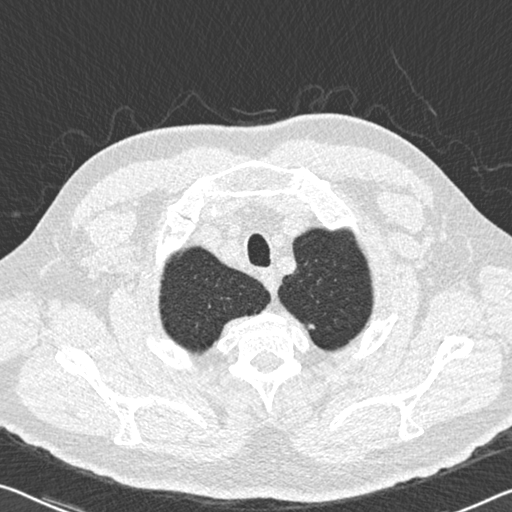
Slice 500/536 of a chest CT, counting up from the lowest; image width 336 mm, slice thickness 0.75 mm. Pulmonary nodule at left=308, top=324, right=316, bottom=329 (box = the union of the readers' outlines on this slice), outlined by three of the four readers; longest diameter on this slice 3.8–5.1 mm across the three outlines. Ratings across the readers, for the whole nodule: texture 5/5 (solid) from all three readers; margin from 3/5 to 4/5 across the three readers; sphericity from 2/5 to 3/5 (ovoid) across the three readers; calcification absent, all three readers agreeing; internal structure soft tissue from all three readers; subtlety from 1/5 to 4/5 across the three readers; malignancy likelihood from 2/5 to 3/5 across the three readers. Scale key (1–5): texture non-solid→solid, margin indistinct→circumscribed, sphericity linear→round, subtlety extremely subtle→obvious, malignancy likelihood highly unlikely→highly suspicious of cancer. Box edges are in pixels from the top-left corner of the image.
Tube voltage 120 kVp; convolution kernel B30f.